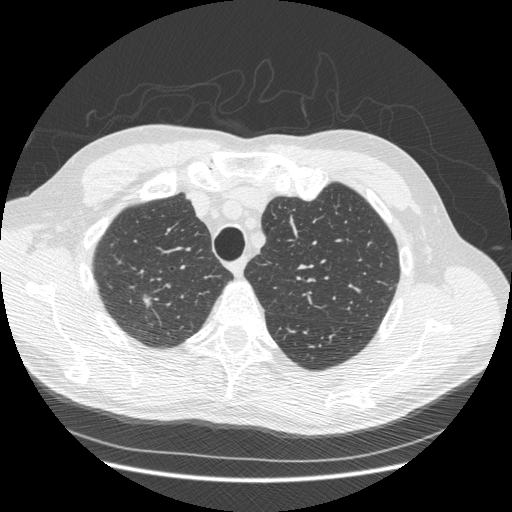
Axial chest CT slice 389 of 493 (counted from the lowest slice); tube voltage 120 kVp, convolution kernel STANDARD; slices 1.25 mm thick, image width 380 mm.
Pulmonary nodule outlined by three of the four readers; box left=143, top=295, right=151, bottom=308 (the union of the readers' outlines on this slice); median longest diameter on this slice 10.1 mm (readers' outlines 9.2–10.1 mm). Median ratings and the readers' spread, for the whole nodule: median texture 3/5 (part-solid) (readers ranged 2/5 to 4/5); margin 3/5 at the median of three readers, spread 3/5 to 4/5; sphericity 3/5 (ovoid) at the median of three readers, spread 2/5 to 3/5 (ovoid); calcification absent from all three readers; internal structure soft tissue from all three readers; subtlety 4/5 at the median of three readers, spread 3–4; median malignancy likelihood 4/5 (readers ranged 3–5). Scale key (1–5): texture non-solid→solid, margin indistinct→circumscribed, sphericity linear→round, subtlety extremely subtle→obvious, malignancy likelihood highly unlikely→highly suspicious of cancer. Box edges are in pixels from the top-left corner of the image.